Chest CT, axial plane, 120 kVp, kernel STANDARD. Slice 104/301 from the bottom of the scan; thickness 1.25 mm; image width 350 mm.
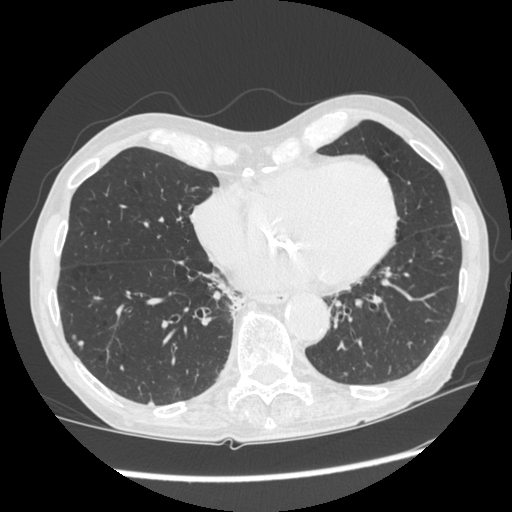
Two pulmonary nodules are outlined on this slice; from the image's left to its right: (1) Pulmonary nodule, outlined by one of the four readers. Box on this slice left=72, top=335, right=76, bottom=339, that reader's outline on this slice; longest diameter on this slice 3.4 mm. That reader's ratings, for the whole nodule: texture 5/5 (solid); margin 5/5 (circumscribed); sphericity 5/5 (round); calcification absent; internal structure soft tissue; subtlety 2/5; malignancy likelihood 2/5. (2) Pulmonary nodule, outlined by three of the four readers. Box on this slice left=78, top=339, right=84, bottom=349, the union of the readers' outlines on this slice; the three outlines give a longest diameter on this slice between 4.6 and 7.1 mm. The readers' ratings, as ranges where they differ, for the whole nodule: texture 5/5 (solid), all three readers agreeing; margin from 4/5 to 5/5 (circumscribed) across the three readers; sphericity from 2/5 to 5/5 (round) across the three readers; calcification absent from all three readers; internal structure soft tissue, all three readers agreeing; subtlety from 2/5 to 5/5 across the three readers; malignancy likelihood from 2/5 to 3/5 across the three readers. Scale key (1–5): texture non-solid→solid, margin indistinct→circumscribed, sphericity linear→round, subtlety extremely subtle→obvious, malignancy likelihood highly unlikely→highly suspicious of cancer. Box edges are in pixels from the top-left corner of the image.